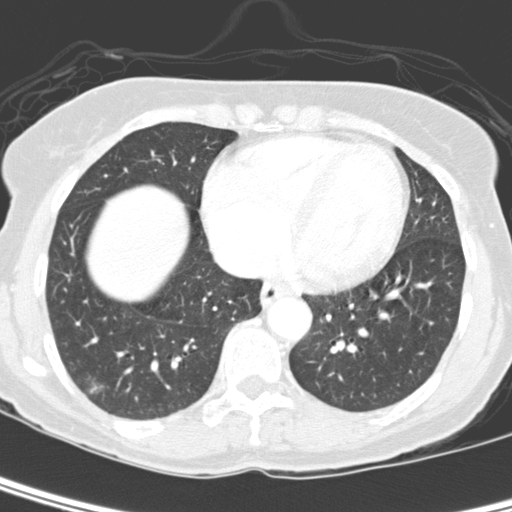
Axial slice 180 of 350 of a chest CT (slice 1 is the lowest), reconstructed with the D kernel at 120 kVp; 2.00 mm slice thickness and 278 mm image width.
Pulmonary nodule, outlined by two of the four readers. Box on this slice left=86, top=383, right=104, bottom=394, the union of the readers' outlines on this slice; median longest diameter on this slice 9.3 mm (readers' outlines 8.5–10.0 mm). Ratings, median across the readers with their spread, for the whole nodule: median texture 2/5 (readers ranged 1/5 (non-solid) to 3/5 (part-solid)); margin 1.5/5 at the median of two readers, spread 1/5 (indistinct) to 2/5; sphericity 3/5 (ovoid) from both readers; calcification absent from both readers; internal structure soft tissue from both readers; subtlety 2/5 from both readers; malignancy likelihood 3/5 from both readers. Scale key (1–5): texture non-solid→solid, margin indistinct→circumscribed, sphericity linear→round, subtlety extremely subtle→obvious, malignancy likelihood highly unlikely→highly suspicious of cancer. Box edges are in pixels from the top-left corner of the image.